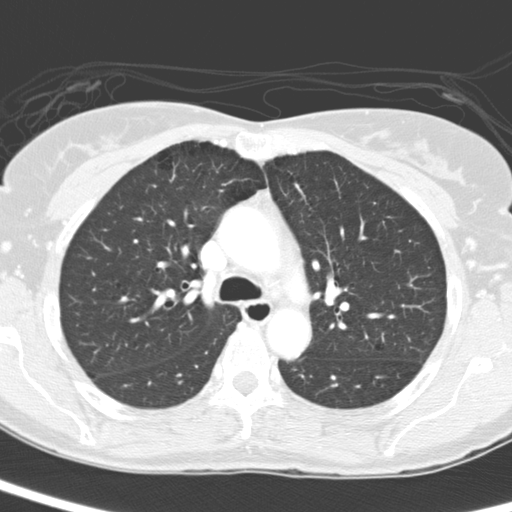
This is axial slice 268 of 350 (slice 1 is the lowest) of a chest CT; the image is 278 mm wide and the slice is 2.00 mm thick. No nodule 3 mm or larger was outlined here by any reader.
Acquired at 120 kVp and reconstructed with the D kernel.